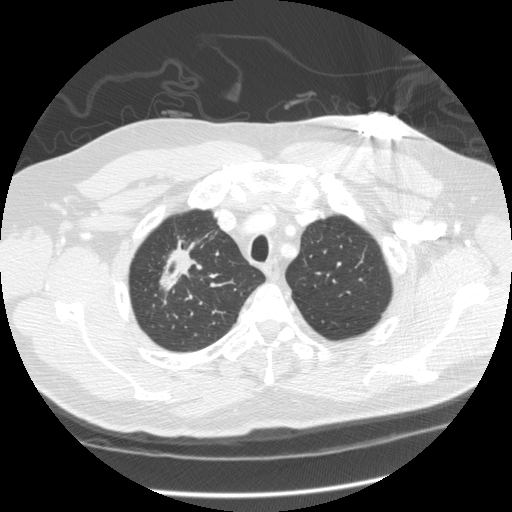
Slice 258/305 of a chest CT, counting up from the lowest; image width 375 mm, slice thickness 1.25 mm. Pulmonary nodule, outlined by three of the four readers. Box on this slice left=156, top=238, right=203, bottom=293, the union of the readers' outlines on this slice; longest diameter on this slice 33.4–43.5 mm across the three outlines. Ratings across the readers, for the whole nodule: texture from 3/5 (part-solid) to 5/5 (solid) across the three readers; margin from 1/5 (indistinct) to 4/5 across the three readers; sphericity from 2/5 to 3/5 (ovoid) across the three readers; calcification absent from all three readers; internal structure soft tissue, all three readers agreeing; subtlety 5/5, all three readers agreeing; malignancy likelihood 5/5 from all three readers. Scale key (1–5): texture non-solid→solid, margin indistinct→circumscribed, sphericity linear→round, subtlety extremely subtle→obvious, malignancy likelihood highly unlikely→highly suspicious of cancer. Box edges are in pixels from the top-left corner of the image.
Scan settings: 120 kVp, STANDARD reconstruction kernel.